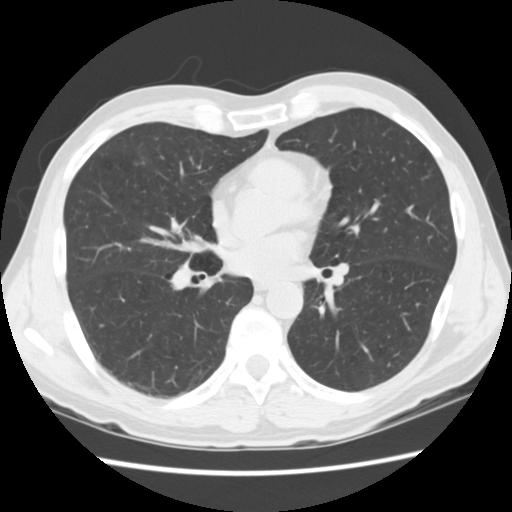
Chest CT, axial plane, 120 kVp, kernel STANDARD. Slice 75/161 from the bottom of the scan; thickness 2.50 mm; image width 340 mm.
Pulmonary nodule at left=132, top=160, right=146, bottom=166 (box = the union of the readers' outlines on this slice), outlined by all four readers, three of them on this slice; median longest diameter on this slice 8.9 mm (readers' outlines 4.5–8.9 mm). Median ratings and the readers' spread, for the whole nodule: texture 5/5 (solid) from all four readers; margin 4/5 at the median of four readers, spread 4/5 to 5/5 (circumscribed); sphericity 3.5/5 at the median of four readers, spread 2/5 to 5/5 (round); calcification absent from all four readers; internal structure soft tissue, all four readers agreeing; subtlety 4/5 at the median of four readers, spread 3–5; median malignancy likelihood 3/5 (readers ranged 2–4). Scale key (1–5): texture non-solid→solid, margin indistinct→circumscribed, sphericity linear→round, subtlety extremely subtle→obvious, malignancy likelihood highly unlikely→highly suspicious of cancer. Box edges are in pixels from the top-left corner of the image.